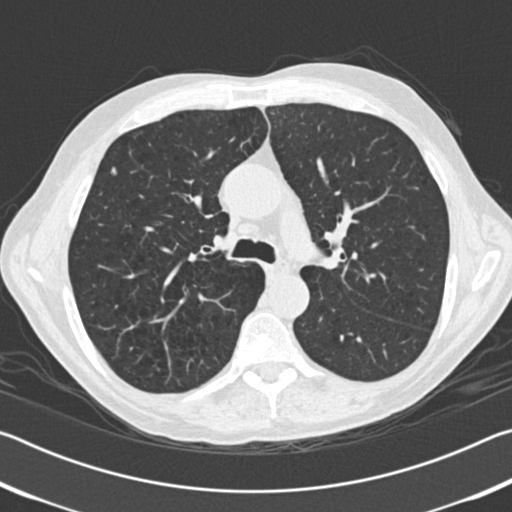
Axial chest CT slice 121 of 192 (counted from the lowest slice); tube voltage 120 kVp, convolution kernel B30f; slices 2.00 mm thick, image width 340 mm.
Pulmonary nodule at left=110, top=166, right=118, bottom=177 (box = the union of the readers' outlines on this slice), outlined by all four readers; median longest diameter on this slice 7.0 mm (readers' outlines 5.9–7.7 mm). Ratings, median across the readers with their spread, for the whole nodule: median texture 5/5 (solid) (readers ranged 4/5 to 5/5 (solid)); margin 4.5/5 at the median of four readers, spread 4/5 to 5/5 (circumscribed); median sphericity 3.5/5 (readers ranged 3/5 (ovoid) to 5/5 (round)); calcification absent from all four readers; internal structure soft tissue, all four readers agreeing; median subtlety 4/5 (readers ranged 3–5); median malignancy likelihood 3/5 (readers ranged 2–4). Scale key (1–5): texture non-solid→solid, margin indistinct→circumscribed, sphericity linear→round, subtlety extremely subtle→obvious, malignancy likelihood highly unlikely→highly suspicious of cancer. Box edges are in pixels from the top-left corner of the image.